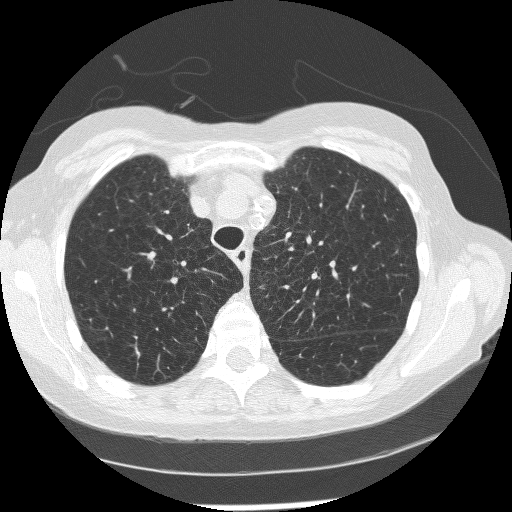
Chest CT, axial plane, 120 kVp, kernel BONE. Slice 210/267 from the bottom of the scan; thickness 1.25 mm; image width 305 mm.
Pulmonary nodule at left=134, top=346, right=141, bottom=359 (box = the union of the readers' outlines on this slice), outlined by all four readers, two of them on this slice; median longest diameter on this slice 6.0 mm (readers' outlines 4.0–7.9 mm). Median ratings and the readers' spread, for the whole nodule: texture 5/5 (solid) at the median of four readers, spread 4/5 to 5/5 (solid); median margin 4/5 (readers ranged 3/5 to 4/5); sphericity 3/5 (ovoid) at the median of four readers, spread 2/5 to 3/5 (ovoid); calcification absent from all four readers; internal structure soft tissue from all four readers; subtlety 4.5/5 at the median of four readers, spread 3–5; median malignancy likelihood 3/5 (readers ranged 3–4). Scale key (1–5): texture non-solid→solid, margin indistinct→circumscribed, sphericity linear→round, subtlety extremely subtle→obvious, malignancy likelihood highly unlikely→highly suspicious of cancer. Box edges are in pixels from the top-left corner of the image.